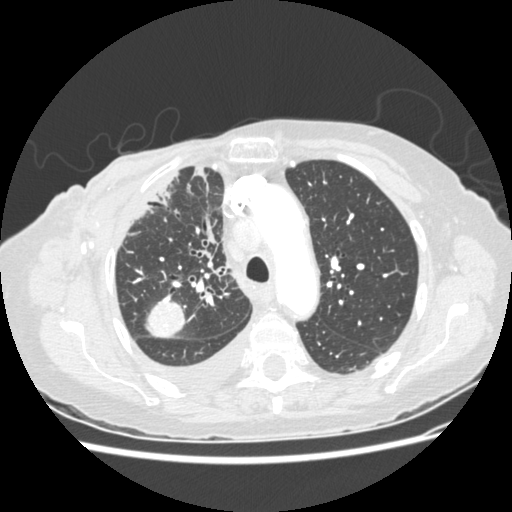
One axial slice (188 of 238, counting up from the lowest) of a chest CT acquired at 120 kVp with the STANDARD kernel; the image is 340 mm wide and the slice is 1.25 mm thick.
Pulmonary nodule, outlined by two of the four readers. Box on this slice left=145, top=295, right=194, bottom=338, the union of the readers' outlines on this slice; longest diameter on this slice 30.5 mm on average over the two outlines (28.2–32.9 mm). The readers' prevailing ratings and who disagreed, for the whole nodule: texture 5/5 (solid) from both readers; margin split among the readers: 4/5 (one), 5/5 (circumscribed) (one); sphericity 4/5, both readers agreeing; calcification absent, both readers agreeing; internal structure soft tissue, both readers agreeing; subtlety 5/5, both readers agreeing; malignancy likelihood split among the readers: 3/5 (one), 5/5 (one). Scale key (1–5): texture non-solid→solid, margin indistinct→circumscribed, sphericity linear→round, subtlety extremely subtle→obvious, malignancy likelihood highly unlikely→highly suspicious of cancer. Box edges are in pixels from the top-left corner of the image.